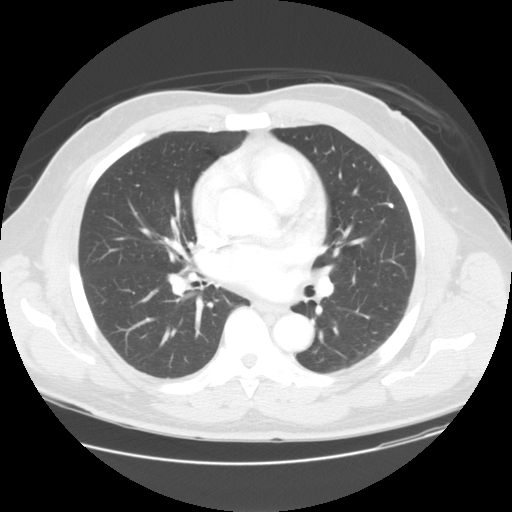
Axial chest CT slice 81 of 144 (counted from the lowest slice); tube voltage 120 kVp, convolution kernel STANDARD; slices 2.50 mm thick, image width 400 mm.
Pulmonary nodule outlined by all four readers; box left=388, top=203, right=393, bottom=208 (the union of the readers' outlines on this slice); median longest diameter on this slice 4.5 mm (readers' outlines 3.9–5.0 mm). Ratings, median across the readers with their spread, for the whole nodule: texture 5/5 (solid) from all four readers; margin 5/5 (circumscribed), all four readers agreeing; sphericity 4/5 at the median of four readers, spread 3/5 (ovoid) to 5/5 (round); calcification: solid calcification (three), absent (one); internal structure soft tissue from all four readers; median subtlety 4/5 (readers ranged 4–5); malignancy likelihood 1/5 from all four readers. Scale key (1–5): texture non-solid→solid, margin indistinct→circumscribed, sphericity linear→round, subtlety extremely subtle→obvious, malignancy likelihood highly unlikely→highly suspicious of cancer. Box edges are in pixels from the top-left corner of the image.